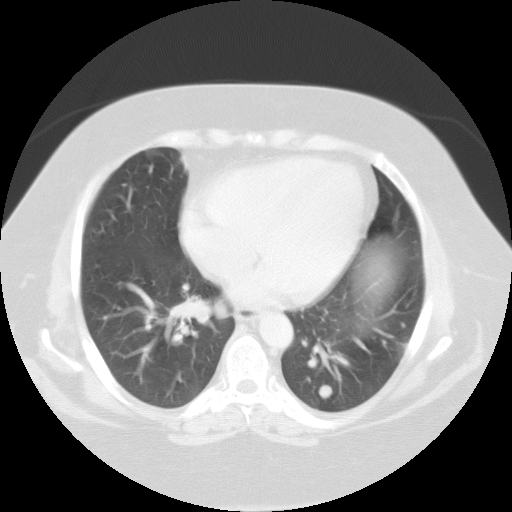
One axial slice (51 of 102, counting up from the lowest) of a chest CT acquired at 135 kVp with the FC01 kernel; the image is 414 mm wide and the slice is 3.00 mm thick.
Pulmonary nodule at left=318, top=384, right=333, bottom=399 (box = the union of the readers' outlines on this slice), outlined by all four readers; longest diameter on this slice 10.3–13.1 mm across the four outlines. The readers' ratings, as ranges where they differ, for the whole nodule: texture 5/5 (solid), all four readers agreeing; margin 5/5 (circumscribed), all four readers agreeing; sphericity 5/5 (round), all four readers agreeing; calcification absent from all four readers; internal structure soft tissue, all four readers agreeing; subtlety rated between 3 and 5 out of 5 by the four readers; malignancy likelihood rated between 2 and 5 out of 5 by the four readers. Scale key (1–5): texture non-solid→solid, margin indistinct→circumscribed, sphericity linear→round, subtlety extremely subtle→obvious, malignancy likelihood highly unlikely→highly suspicious of cancer. Box edges are in pixels from the top-left corner of the image.